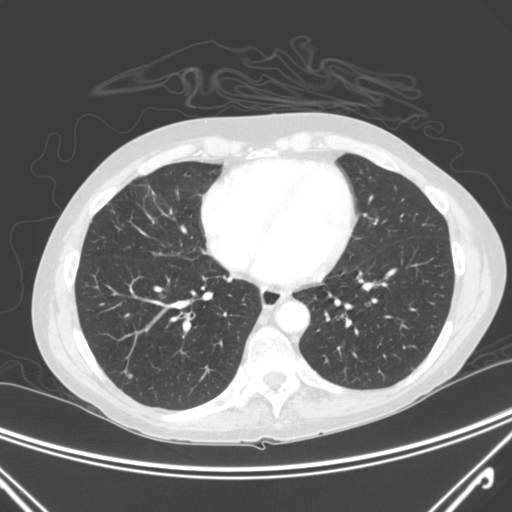
Axial slice 105 of 300 of a chest CT (slice 1 is the lowest), reconstructed with the C kernel at 120 kVp; 2.00 mm slice thickness and 366 mm image width.
Pulmonary nodule, outlined by three of the four readers. Box on this slice left=127, top=373, right=133, bottom=380, the union of the readers' outlines on this slice; median longest diameter on this slice 5.1 mm (readers' outlines 4.5–5.2 mm). Median ratings and the readers' spread, for the whole nodule: texture 5/5 (solid) from all three readers; margin 4/5 at the median of three readers, spread 4/5 to 5/5 (circumscribed); sphericity 5/5 (round) at the median of three readers, spread 4/5 to 5/5 (round); calcification absent from all three readers; internal structure soft tissue, all three readers agreeing; median subtlety 4/5 (readers ranged 3–5); malignancy likelihood 3/5 at the median of three readers, spread 2–3. Scale key (1–5): texture non-solid→solid, margin indistinct→circumscribed, sphericity linear→round, subtlety extremely subtle→obvious, malignancy likelihood highly unlikely→highly suspicious of cancer. Box edges are in pixels from the top-left corner of the image.